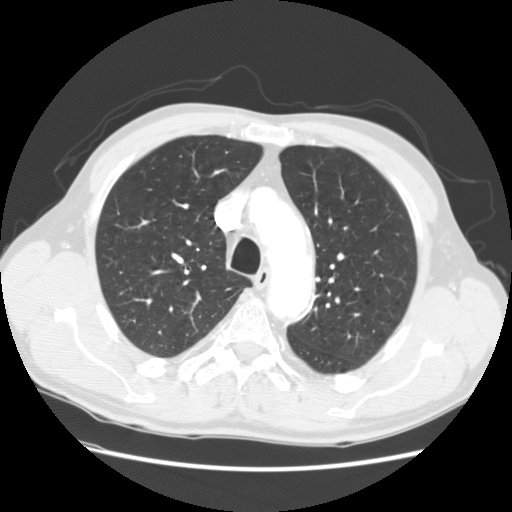
Chest CT, axial plane, 120 kVp, kernel STANDARD. Slice 109/147 from the bottom of the scan; thickness 2.50 mm; image width 360 mm.
This slice carries no reader outline of a nodule 3 mm or larger.